Chest CT, axial plane, 120 kVp, kernel B45f. Slice 239/330 from the bottom of the scan; thickness 1.00 mm; image width 350 mm.
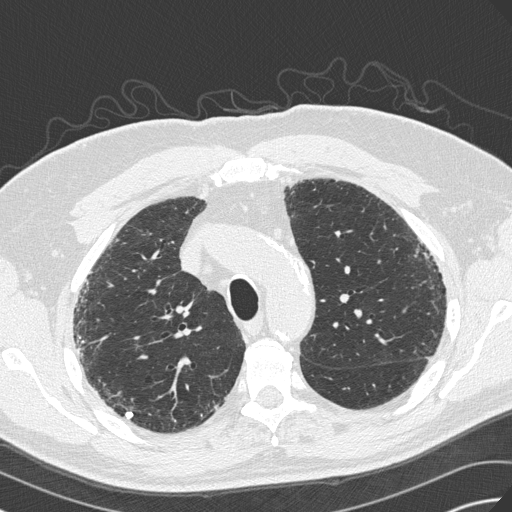
Pulmonary nodule outlined by two of the four readers; box left=125, top=411, right=134, bottom=419 (the union of the readers' outlines on this slice); median longest diameter on this slice 6.4 mm (readers' outlines 6.3–6.5 mm). Ratings, median across the readers with their spread, for the whole nodule: texture 5/5 (solid) from both readers; margin 5/5 (circumscribed), both readers agreeing; sphericity 5/5 (round) from both readers; calcification solid calcification, both readers agreeing; internal structure soft tissue, both readers agreeing; median subtlety 4.5/5 (readers ranged 4–5); malignancy likelihood 1/5 from both readers. Scale key (1–5): texture non-solid→solid, margin indistinct→circumscribed, sphericity linear→round, subtlety extremely subtle→obvious, malignancy likelihood highly unlikely→highly suspicious of cancer. Box edges are in pixels from the top-left corner of the image.